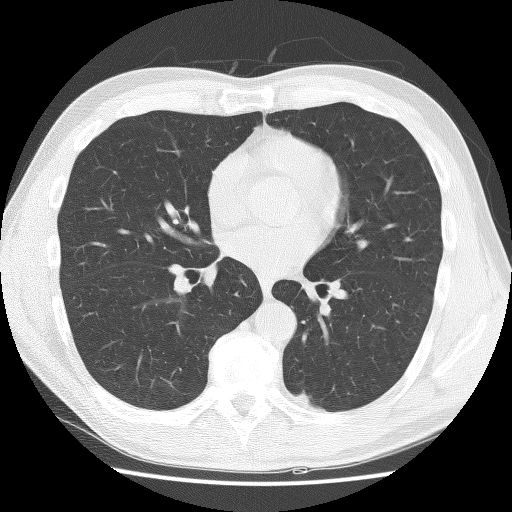
Axial slice 64 of 132 of a chest CT (slice 1 is the lowest), reconstructed with the BONE kernel at 140 kVp; 2.50 mm slice thickness and 336 mm image width.
Pulmonary nodule, outlined by one of the four readers. Box on this slice left=294, top=392, right=309, bottom=404, that reader's outline on this slice; longest diameter on this slice 10.6 mm. That reader's ratings, for the whole nodule: texture 4/5; margin 4/5; sphericity 2/5; calcification absent; internal structure soft tissue; subtlety 4/5; malignancy likelihood 2/5. Scale key (1–5): texture non-solid→solid, margin indistinct→circumscribed, sphericity linear→round, subtlety extremely subtle→obvious, malignancy likelihood highly unlikely→highly suspicious of cancer. Box edges are in pixels from the top-left corner of the image.